Chest CT, axial plane, 135 kVp, kernel FC01. Slice 55/112 from the bottom of the scan; thickness 3.00 mm; image width 337 mm.
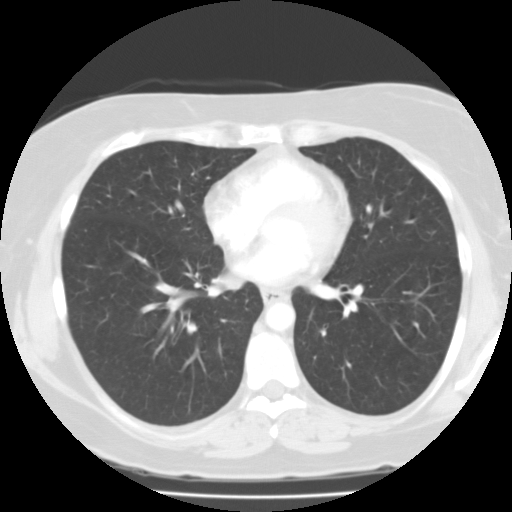
Pulmonary nodule, outlined by one of the four readers. Box on this slice left=320, top=329, right=326, bottom=336, that reader's outline on this slice; longest diameter on this slice 4.8 mm. That reader's ratings, for the whole nodule: texture 1/5 (non-solid); margin 1/5 (indistinct); sphericity 4/5; calcification absent; internal structure fluid; subtlety 3/5; malignancy likelihood 3/5. Scale key (1–5): texture non-solid→solid, margin indistinct→circumscribed, sphericity linear→round, subtlety extremely subtle→obvious, malignancy likelihood highly unlikely→highly suspicious of cancer. Box edges are in pixels from the top-left corner of the image.